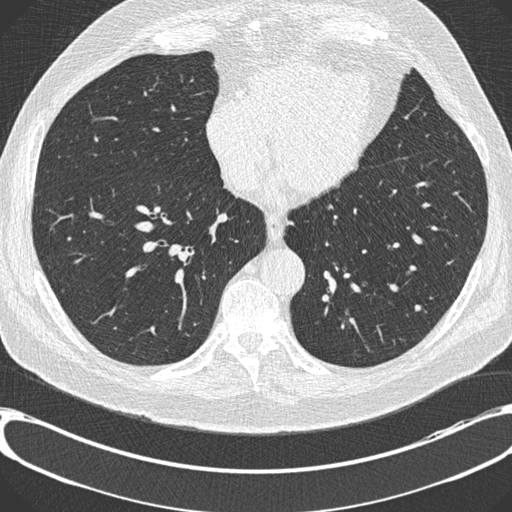
This is axial slice 297 of 730 (slice 1 is the lowest) of a chest CT; the image is 374 mm wide and the slice is 0.60 mm thick. Pulmonary nodule, outlined by one of the four readers. Box on this slice left=414, top=304, right=421, bottom=311, that reader's outline on this slice; longest diameter on this slice 5.9 mm. That reader's ratings, for the whole nodule: texture 5/5 (solid); margin 5/5 (circumscribed); sphericity 5/5 (round); calcification absent; internal structure soft tissue; subtlety 3/5; malignancy likelihood 2/5. Scale key (1–5): texture non-solid→solid, margin indistinct→circumscribed, sphericity linear→round, subtlety extremely subtle→obvious, malignancy likelihood highly unlikely→highly suspicious of cancer. Box edges are in pixels from the top-left corner of the image.
Acquired at 120 kVp and reconstructed with the B30f kernel.